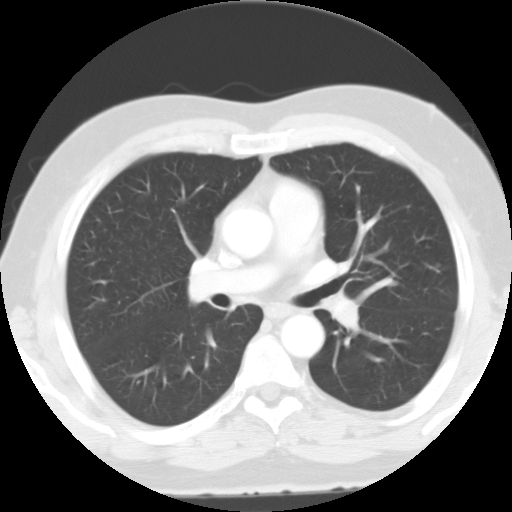
One axial slice (65 of 116, counting up from the lowest) of a chest CT acquired at 135 kVp with the FC01 kernel; the image is 354 mm wide and the slice is 3.00 mm thick.
Pulmonary nodule, outlined by two of the four readers. Box on this slice left=436, top=262, right=440, bottom=268, the union of the readers' outlines on this slice; median longest diameter on this slice 3.0 mm (readers' outlines 2.5–3.5 mm). Ratings, median across the readers with their spread, for the whole nodule: texture 5/5 (solid) from both readers; median margin 4.5/5 (readers ranged 4/5 to 5/5 (circumscribed)); sphericity 4/5 at the median of two readers, spread 3/5 (ovoid) to 5/5 (round); calcification absent, both readers agreeing; internal structure soft tissue from both readers; subtlety 3.5/5 at the median of two readers, spread 2–5; median malignancy likelihood 2/5 (readers ranged 1–3). Scale key (1–5): texture non-solid→solid, margin indistinct→circumscribed, sphericity linear→round, subtlety extremely subtle→obvious, malignancy likelihood highly unlikely→highly suspicious of cancer. Box edges are in pixels from the top-left corner of the image.